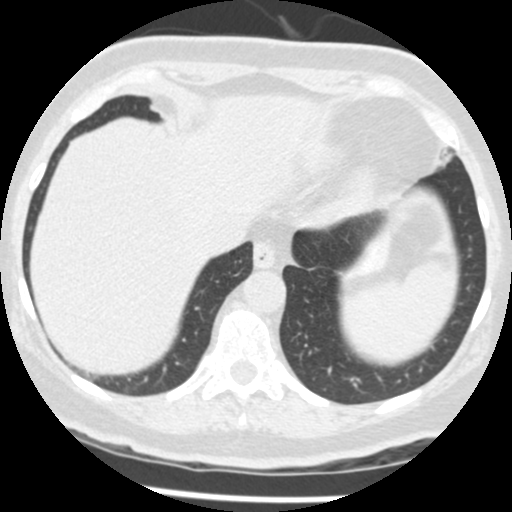
Slice 107/433 of a chest CT, counting up from the lowest; image width 280 mm, slice thickness 1.25 mm. Pulmonary nodule, outlined by two of the four readers. Box on this slice left=468, top=247, right=472, bottom=252, the union of the readers' outlines on this slice; longest diameter on this slice 2.6 mm on average over the two outlines (2.0–3.2 mm). Ratings, by the readers' most common answer with dissent counted, for the whole nodule: texture 5/5 (solid) from both readers; margin 5/5 (circumscribed) from both readers; sphericity 5/5 (round) from both readers; calcification solid calcification from both readers; internal structure soft tissue, both readers agreeing; subtlety 5/5, both readers agreeing; malignancy likelihood 1/5 from both readers. Scale key (1–5): texture non-solid→solid, margin indistinct→circumscribed, sphericity linear→round, subtlety extremely subtle→obvious, malignancy likelihood highly unlikely→highly suspicious of cancer. Box edges are in pixels from the top-left corner of the image.
Acquired at 120 kVp and reconstructed with the STANDARD kernel.